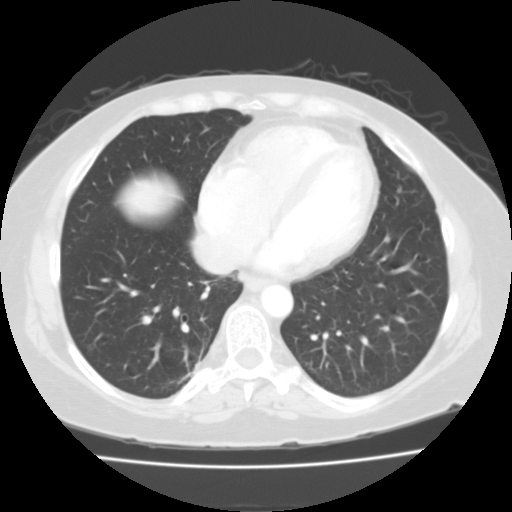
Axial chest CT slice 42 of 109 (counted from the lowest slice); tube voltage 135 kVp, convolution kernel FC01; slices 3.00 mm thick, image width 344 mm.
Pulmonary nodule outlined by one of the four readers; box left=386, top=237, right=390, bottom=242 (that reader's outline on this slice); longest diameter on this slice 4.3 mm. That reader's ratings, for the whole nodule: texture 4/5; margin 3/5; sphericity 4/5; calcification absent; internal structure soft tissue; subtlety 4/5; malignancy likelihood 2/5. Scale key (1–5): texture non-solid→solid, margin indistinct→circumscribed, sphericity linear→round, subtlety extremely subtle→obvious, malignancy likelihood highly unlikely→highly suspicious of cancer. Box edges are in pixels from the top-left corner of the image.